Axial slice 67 of 280 of a chest CT (slice 1 is the lowest), reconstructed with the D kernel at 120 kVp; 1.00 mm slice thickness and 289 mm image width.
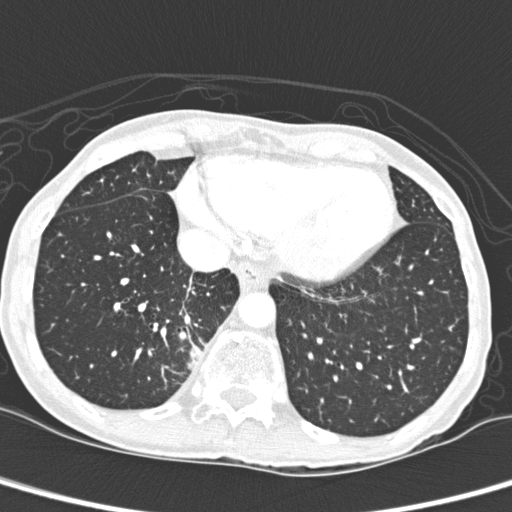
Pulmonary nodule at left=187, top=344, right=202, bottom=371 (box = the union of the readers' outlines on this slice), outlined by two of the four readers; median longest diameter on this slice 13.4 mm (readers' outlines 12.5–14.3 mm). Median ratings and the readers' spread, for the whole nodule: texture 5/5 (solid) from both readers; margin 4/5, both readers agreeing; sphericity 3/5 (ovoid), both readers agreeing; calcification absent from both readers; internal structure soft tissue, both readers agreeing; subtlety 5/5 from both readers; malignancy likelihood 2.5/5 at the median of two readers, spread 2–3. Scale key (1–5): texture non-solid→solid, margin indistinct→circumscribed, sphericity linear→round, subtlety extremely subtle→obvious, malignancy likelihood highly unlikely→highly suspicious of cancer. Box edges are in pixels from the top-left corner of the image.